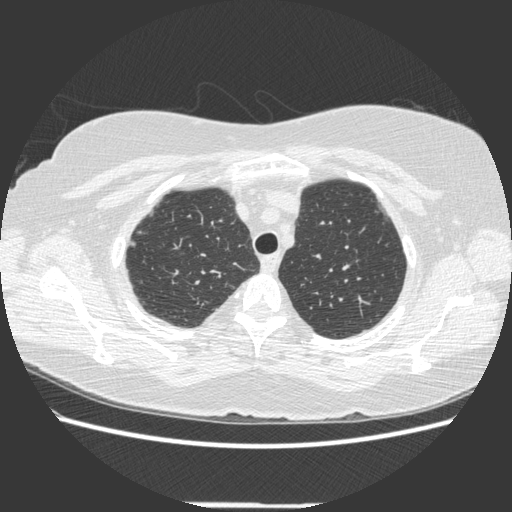
Axial slice 376 of 452 of a chest CT (slice 1 is the lowest), reconstructed with the STANDARD kernel at 120 kVp; 1.25 mm slice thickness and 360 mm image width.
Pulmonary nodule at left=129, top=241, right=136, bottom=247 (box = the union of the readers' outlines on this slice), outlined by two of the four readers; longest diameter on this slice 5.1–5.5 mm across the two outlines. The readers' ratings, as ranges where they differ, for the whole nodule: texture from 3/5 (part-solid) to 5/5 (solid) across the two readers; margin from 3/5 to 5/5 (circumscribed) across the two readers; sphericity 4/5 from both readers; calcification absent from both readers; internal structure soft tissue, both readers agreeing; subtlety from 2/5 to 4/5 across the two readers; malignancy likelihood rated between 2 and 3 out of 5 by the two readers. Scale key (1–5): texture non-solid→solid, margin indistinct→circumscribed, sphericity linear→round, subtlety extremely subtle→obvious, malignancy likelihood highly unlikely→highly suspicious of cancer. Box edges are in pixels from the top-left corner of the image.